One axial slice (129 of 251, counting up from the lowest) of a chest CT acquired at 120 kVp with the STANDARD kernel; the image is 414 mm wide and the slice is 1.25 mm thick.
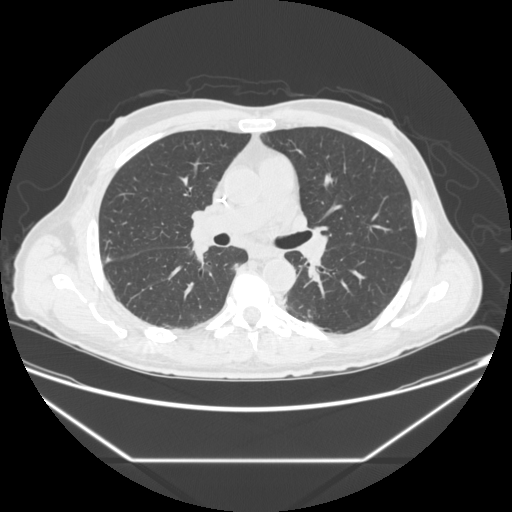
Pulmonary nodule, outlined by two of the four readers. Box on this slice left=105, top=256, right=113, bottom=263, the union of the readers' outlines on this slice; median longest diameter on this slice 6.4 mm (readers' outlines 6.2–6.7 mm). Ratings, median across the readers with their spread, for the whole nodule: texture 4.5/5 at the median of two readers, spread 4/5 to 5/5 (solid); margin 3/5 at the median of two readers, spread 2/5 to 4/5; sphericity 3/5 (ovoid), both readers agreeing; calcification absent from both readers; internal structure soft tissue, both readers agreeing; subtlety 3.5/5 at the median of two readers, spread 3–4; malignancy likelihood 3/5 from both readers. Scale key (1–5): texture non-solid→solid, margin indistinct→circumscribed, sphericity linear→round, subtlety extremely subtle→obvious, malignancy likelihood highly unlikely→highly suspicious of cancer. Box edges are in pixels from the top-left corner of the image.